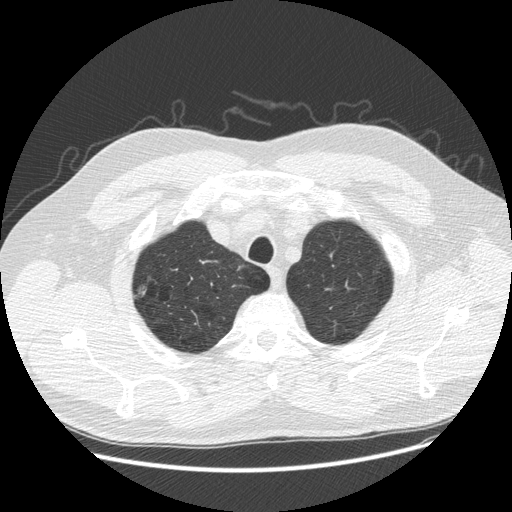
Axial chest CT slice 416 of 481 (counted from the lowest slice); 1.25 mm thick, image width 380 mm. Pulmonary nodule, outlined by two of the four readers, one of them on this slice. Box on this slice left=137, top=277, right=151, bottom=295, the one reader's outline on this slice; longest diameter on this slice 16.1 mm. Median ratings and the readers' spread, for the whole nodule: texture 1/5 (non-solid) from both readers; margin 1.5/5 at the median of two readers, spread 1/5 (indistinct) to 2/5; sphericity 4/5 at the median of two readers, spread 3/5 (ovoid) to 5/5 (round); calcification absent, both readers agreeing; internal structure soft tissue from both readers; subtlety 1.5/5 at the median of two readers, spread 1–2; median malignancy likelihood 3/5 (readers ranged 2–4). Scale key (1–5): texture non-solid→solid, margin indistinct→circumscribed, sphericity linear→round, subtlety extremely subtle→obvious, malignancy likelihood highly unlikely→highly suspicious of cancer. Box edges are in pixels from the top-left corner of the image.
Scan settings: 120 kVp, STANDARD reconstruction kernel.